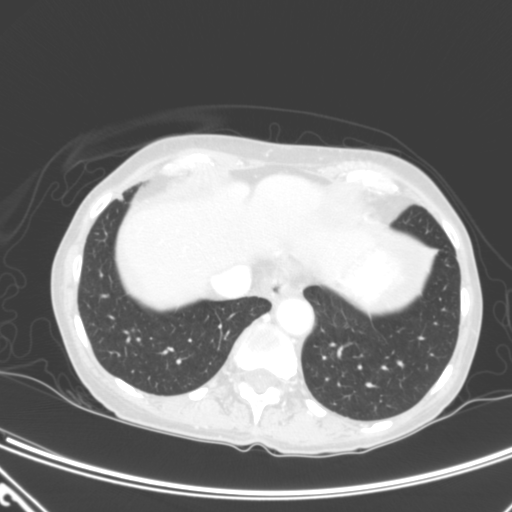
Axial chest CT slice 77 of 320 (counted from the lowest slice); tube voltage 120 kVp, convolution kernel B; slices 2.00 mm thick, image width 339 mm.
Pulmonary nodule at left=117, top=195, right=124, bottom=201 (box = that reader's outline on this slice), outlined by one of the four readers; longest diameter on this slice 4.8 mm. That reader's ratings, for the whole nodule: texture 5/5 (solid); margin 4/5; sphericity 2/5; calcification absent; internal structure soft tissue; subtlety 2/5; malignancy likelihood 1/5. Scale key (1–5): texture non-solid→solid, margin indistinct→circumscribed, sphericity linear→round, subtlety extremely subtle→obvious, malignancy likelihood highly unlikely→highly suspicious of cancer. Box edges are in pixels from the top-left corner of the image.